Axial chest CT slice 174 of 426 (counted from the lowest slice); tube voltage 120 kVp, convolution kernel STANDARD; slices 1.25 mm thick, image width 280 mm.
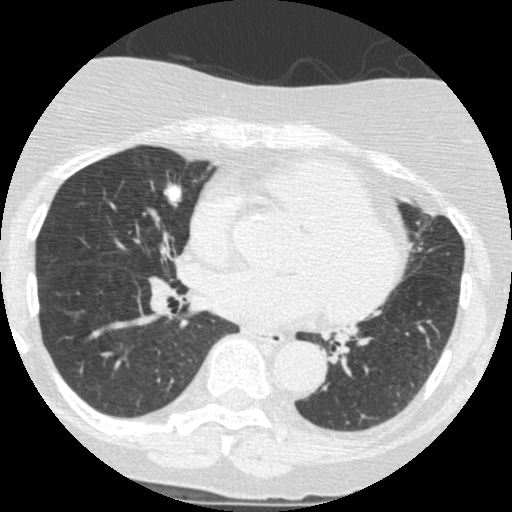
Pulmonary nodule outlined by all four readers; box left=161, top=181, right=183, bottom=209 (the union of the readers' outlines on this slice); longest diameter on this slice 13.7–16.3 mm across the four outlines. The readers' ratings, as ranges where they differ, for the whole nodule: texture from 4/5 to 5/5 (solid) across the four readers; margin from 2/5 to 5/5 (circumscribed) across the four readers; sphericity from 3/5 (ovoid) to 5/5 (round) across the four readers; calcification: absent (three), non-central calcification (one); internal structure soft tissue from all four readers; subtlety from 3/5 to 5/5 across the four readers; malignancy likelihood 2–4/5 (the readers disagree). Scale key (1–5): texture non-solid→solid, margin indistinct→circumscribed, sphericity linear→round, subtlety extremely subtle→obvious, malignancy likelihood highly unlikely→highly suspicious of cancer. Box edges are in pixels from the top-left corner of the image.